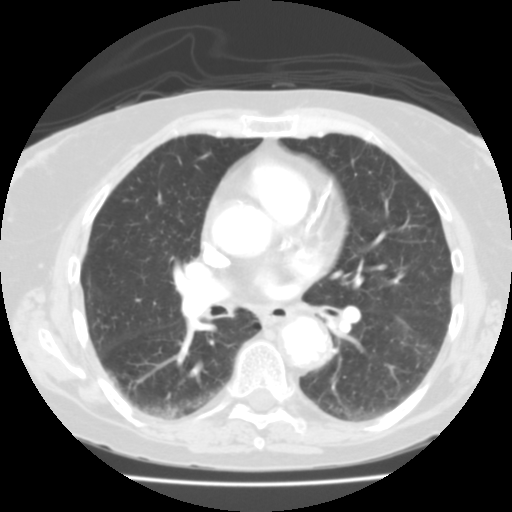
Axial slice 70 of 136 of a chest CT (slice 1 is the lowest), reconstructed with the FC03 kernel at 135 kVp; 2.00 mm slice thickness and 330 mm image width.
No nodule of 3 mm or larger was outlined by any of the four readers on this slice.